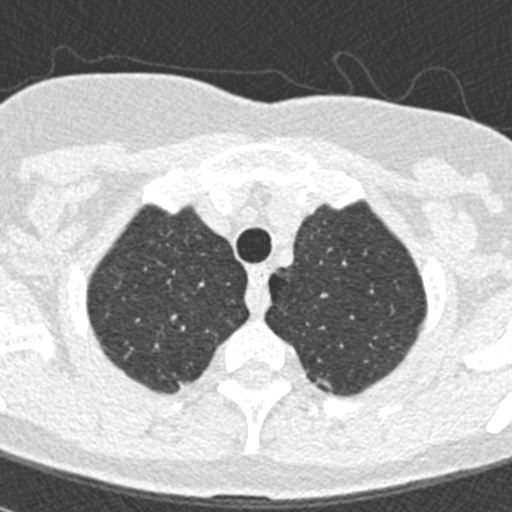
Axial chest CT slice 338 of 376 (counted from the lowest slice); tube voltage 120 kVp, convolution kernel B30f; slices 0.75 mm thick, image width 236 mm.
Pulmonary nodule outlined by one of the four readers; box left=178, top=381, right=185, bottom=388 (that reader's outline on this slice); longest diameter on this slice 4.0 mm. That reader's ratings, for the whole nodule: texture 5/5 (solid); margin 4/5; sphericity 4/5; calcification absent; internal structure soft tissue; subtlety 5/5; malignancy likelihood 3/5. Scale key (1–5): texture non-solid→solid, margin indistinct→circumscribed, sphericity linear→round, subtlety extremely subtle→obvious, malignancy likelihood highly unlikely→highly suspicious of cancer. Box edges are in pixels from the top-left corner of the image.